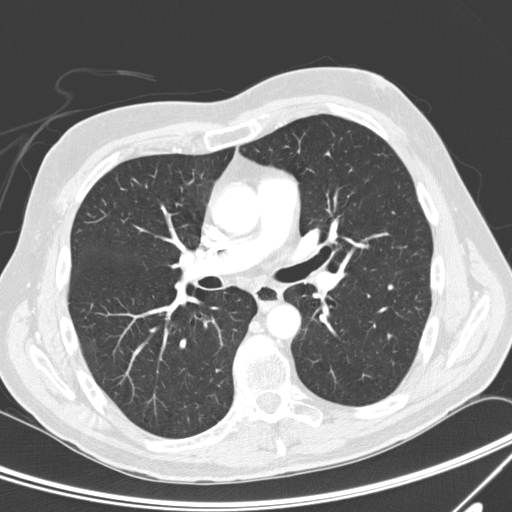
Axial chest CT slice 151 of 300 (counted from the lowest slice); 2.00 mm thick, image width 347 mm. Pulmonary nodule outlined by all four readers; box left=387, top=284, right=394, bottom=291 (the union of the readers' outlines on this slice); longest diameter on this slice 5.2–5.5 mm across the four outlines. Ratings across the readers, for the whole nodule: texture 5/5 (solid), all four readers agreeing; margin 5/5 (circumscribed), all four readers agreeing; sphericity from 4/5 to 5/5 (round) across the four readers; calcification: solid calcification (three), absent (one); internal structure soft tissue, all four readers agreeing; subtlety rated between 4 and 5 out of 5 by the four readers; malignancy likelihood rated between 1 and 2 out of 5 by the four readers. Scale key (1–5): texture non-solid→solid, margin indistinct→circumscribed, sphericity linear→round, subtlety extremely subtle→obvious, malignancy likelihood highly unlikely→highly suspicious of cancer. Box edges are in pixels from the top-left corner of the image.
Acquired at 120 kVp and reconstructed with the D kernel.